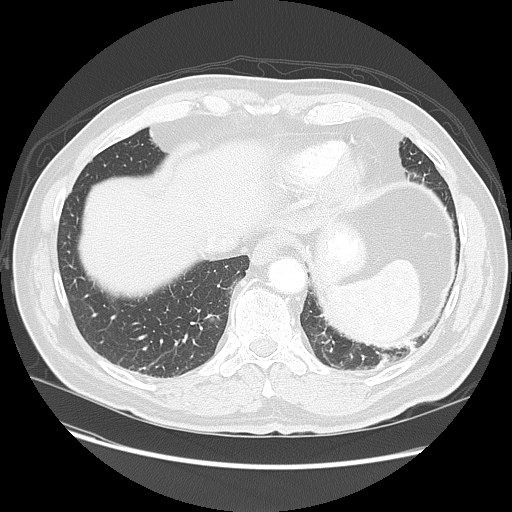
Axial chest CT slice 32 of 135 (counted from the lowest slice); tube voltage 120 kVp, convolution kernel LUNG; slices 2.50 mm thick, image width 400 mm.
Pulmonary nodule at left=210, top=318, right=219, bottom=325 (box = the one reader's outline on this slice), outlined by all four readers, one of them on this slice; longest diameter on this slice 8.5 mm. Ratings, median across the readers with their spread, for the whole nodule: texture 5/5 (solid) from all four readers; margin 4.5/5 at the median of four readers, spread 4/5 to 5/5 (circumscribed); sphericity 3.5/5 at the median of four readers, spread 3/5 (ovoid) to 4/5; calcification absent, all four readers agreeing; internal structure soft tissue from all four readers; subtlety 5/5 at the median of four readers, spread 4–5; median malignancy likelihood 4/5 (readers ranged 2–5). Scale key (1–5): texture non-solid→solid, margin indistinct→circumscribed, sphericity linear→round, subtlety extremely subtle→obvious, malignancy likelihood highly unlikely→highly suspicious of cancer. Box edges are in pixels from the top-left corner of the image.